Chest CT, axial plane, 120 kVp, kernel LUNG. Slice 87/133 from the bottom of the scan; thickness 2.50 mm; image width 360 mm.
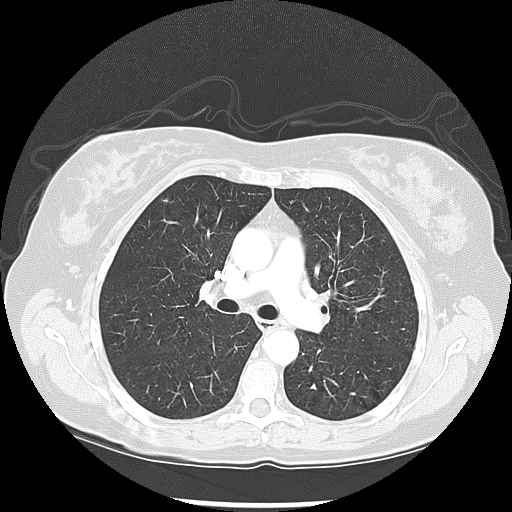
Pulmonary nodule at left=160, top=195, right=170, bottom=203 (box = the one reader's outline on this slice), outlined by two of the four readers, one of them on this slice; longest diameter on this slice 8.6 mm. Ratings, median across the readers with their spread, for the whole nodule: texture 1/5 (non-solid), both readers agreeing; median margin 1.5/5 (readers ranged 1/5 (indistinct) to 2/5); median sphericity 4/5 (readers ranged 3/5 (ovoid) to 5/5 (round)); calcification absent, both readers agreeing; internal structure soft tissue, both readers agreeing; median subtlety 1.5/5 (readers ranged 1–2); malignancy likelihood 2.5/5 at the median of two readers, spread 2–3. Scale key (1–5): texture non-solid→solid, margin indistinct→circumscribed, sphericity linear→round, subtlety extremely subtle→obvious, malignancy likelihood highly unlikely→highly suspicious of cancer. Box edges are in pixels from the top-left corner of the image.